One axial slice (382 of 481, counting up from the lowest) of a chest CT acquired at 120 kVp with the STANDARD kernel; the image is 360 mm wide and the slice is 1.25 mm thick.
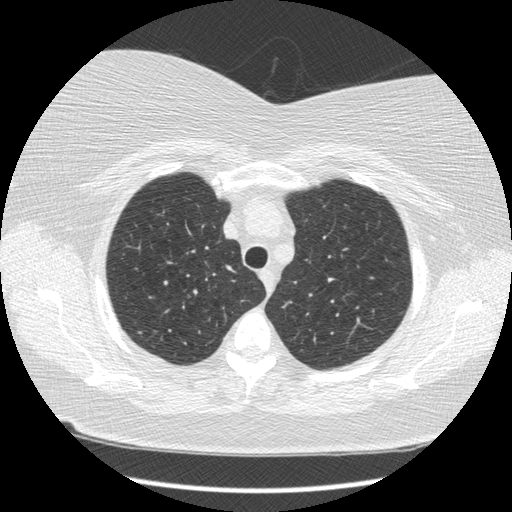
Pulmonary nodule, outlined by one of the four readers. Box on this slice left=138, top=331, right=142, bottom=334, that reader's outline on this slice; longest diameter on this slice 3.5 mm. Ratings by that reader, for the whole nodule: texture 4/5; margin 5/5 (circumscribed); sphericity 4/5; calcification absent; internal structure soft tissue; subtlety 5/5; malignancy likelihood 3/5. Scale key (1–5): texture non-solid→solid, margin indistinct→circumscribed, sphericity linear→round, subtlety extremely subtle→obvious, malignancy likelihood highly unlikely→highly suspicious of cancer. Box edges are in pixels from the top-left corner of the image.